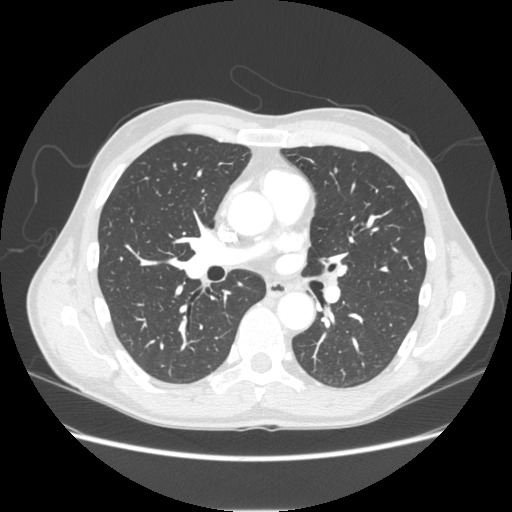
Axial slice 131 of 253 of a chest CT (slice 1 is the lowest), reconstructed with the STANDARD kernel at 120 kVp; 1.25 mm slice thickness and 380 mm image width.
Pulmonary nodule, outlined by all four readers, one of them on this slice. Box on this slice left=353, top=361, right=357, bottom=366, the one reader's outline on this slice; longest diameter on this slice 4.3 mm. Ratings across the readers, for the whole nodule: texture 5/5 (solid) from all four readers; margin from 4/5 to 5/5 (circumscribed) across the four readers; sphericity from 4/5 to 5/5 (round) across the four readers; calcification absent, all four readers agreeing; internal structure soft tissue from all four readers; subtlety rated between 3 and 5 out of 5 by the four readers; malignancy likelihood rated between 2 and 4 out of 5 by the four readers. Scale key (1–5): texture non-solid→solid, margin indistinct→circumscribed, sphericity linear→round, subtlety extremely subtle→obvious, malignancy likelihood highly unlikely→highly suspicious of cancer. Box edges are in pixels from the top-left corner of the image.